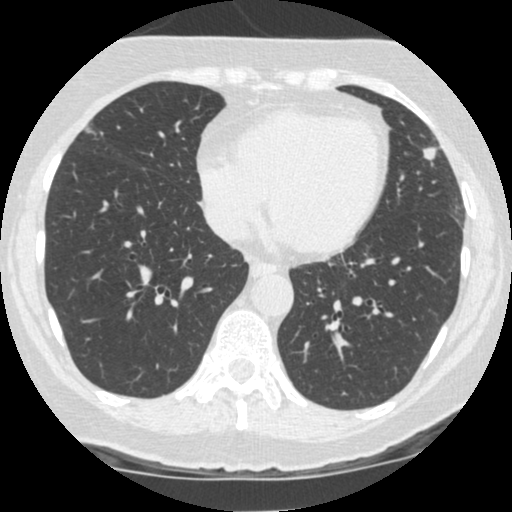
Axial chest CT slice 163 of 481 (counted from the lowest slice); tube voltage 120 kVp, convolution kernel STANDARD; slices 1.25 mm thick, image width 300 mm.
Pulmonary nodule, outlined by all four readers. Box on this slice left=422, top=147, right=438, bottom=161, the union of the readers' outlines on this slice; longest diameter on this slice 8.9–10.1 mm across the four outlines. The readers' ratings, as ranges where they differ, for the whole nodule: texture 5/5 (solid) from all four readers; margin from 4/5 to 5/5 (circumscribed) across the four readers; sphericity from 4/5 to 5/5 (round) across the four readers; calcification absent, all four readers agreeing; internal structure soft tissue, all four readers agreeing; subtlety from 4/5 to 5/5 across the four readers; malignancy likelihood 2–5/5 (the readers disagree). Scale key (1–5): texture non-solid→solid, margin indistinct→circumscribed, sphericity linear→round, subtlety extremely subtle→obvious, malignancy likelihood highly unlikely→highly suspicious of cancer. Box edges are in pixels from the top-left corner of the image.